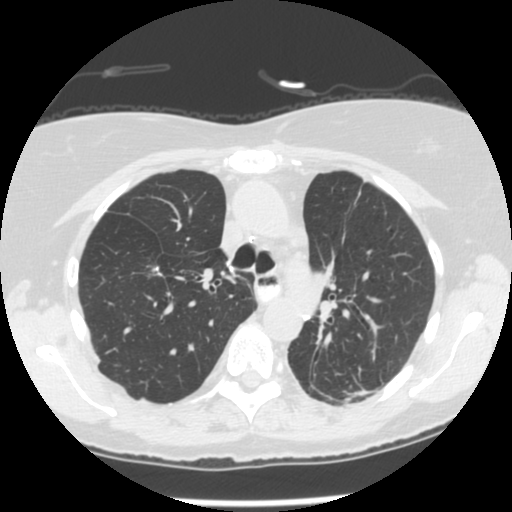
One axial slice (153 of 241, counting up from the lowest) of a chest CT acquired at 120 kVp with the STANDARD kernel; the image is 312 mm wide and the slice is 1.25 mm thick.
Pulmonary nodule at left=153, top=266, right=160, bottom=272 (box = the union of the readers' outlines on this slice), outlined by three of the four readers, two of them on this slice; longest diameter on this slice 4.4 mm on average over the two outlines (3.9–4.9 mm). The readers' prevailing ratings and who disagreed, for the whole nodule: texture 5/5 (solid) from all three readers; margin 4/5 by two of three readers; the rest gave 5/5 (circumscribed) (one); sphericity 4/5 by two of three readers; the rest gave 3/5 (ovoid) (one); calcification solid calcification by two of three readers, absent (one); internal structure soft tissue from all three readers; subtlety split among the readers: 3/5 (one), 4/5 (one), 5/5 (one); most readers (two of three) put malignancy likelihood at 1/5, others 2/5 (one). Scale key (1–5): texture non-solid→solid, margin indistinct→circumscribed, sphericity linear→round, subtlety extremely subtle→obvious, malignancy likelihood highly unlikely→highly suspicious of cancer. Box edges are in pixels from the top-left corner of the image.